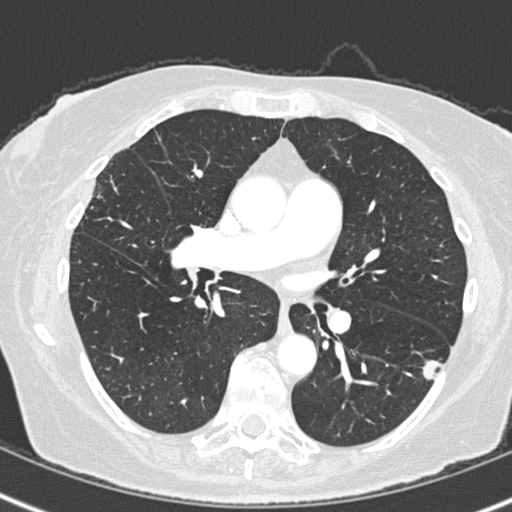
Axial chest CT slice 173 of 308 (counted from the lowest slice); tube voltage 120 kVp, convolution kernel B45f; slices 1.00 mm thick, image width 300 mm.
Pulmonary nodule outlined by all four readers; box left=419, top=359, right=443, bottom=382 (the union of the readers' outlines on this slice); median longest diameter on this slice 14.1 mm (readers' outlines 12.6–14.3 mm). Median ratings and the readers' spread, for the whole nodule: median texture 5/5 (solid) (readers ranged 4/5 to 5/5 (solid)); median margin 4/5 (readers ranged 3/5 to 4/5); median sphericity 3.5/5 (readers ranged 3/5 (ovoid) to 5/5 (round)); calcification absent from all four readers; internal structure soft tissue from all four readers; median subtlety 5/5 (readers ranged 4–5); malignancy likelihood 4.5/5 at the median of four readers, spread 4–5. Scale key (1–5): texture non-solid→solid, margin indistinct→circumscribed, sphericity linear→round, subtlety extremely subtle→obvious, malignancy likelihood highly unlikely→highly suspicious of cancer. Box edges are in pixels from the top-left corner of the image.